Chest CT, axial plane, 130 kVp, kernel B31s. Slice 94/150 from the bottom of the scan; thickness 3.00 mm; image width 321 mm.
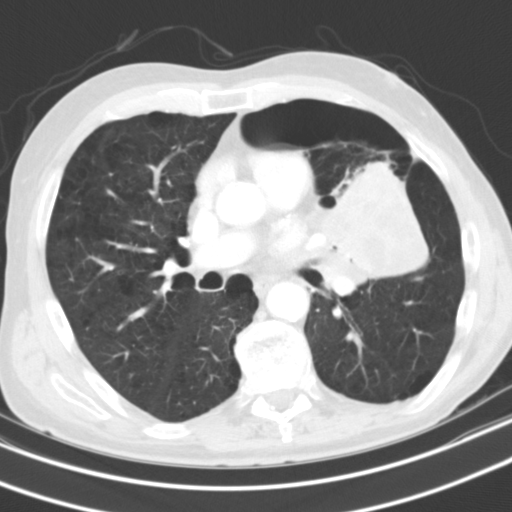
None of the four readers outlined a nodule of 3 mm or more on this slice.